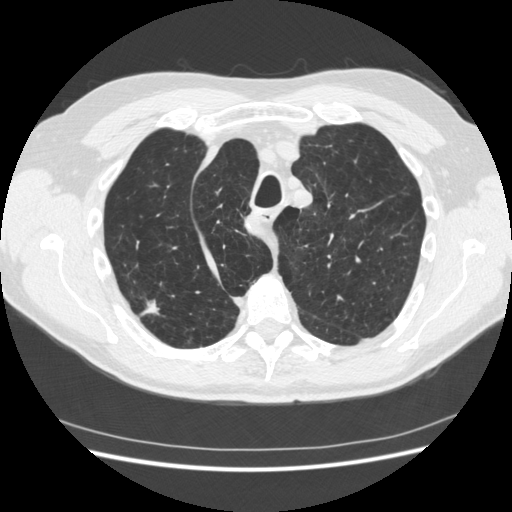
This is axial slice 361 of 481 (slice 1 is the lowest) of a chest CT; the image is 360 mm wide and the slice is 1.25 mm thick. Pulmonary nodule at left=137, top=290, right=167, bottom=318 (box = the union of the readers' outlines on this slice), outlined by all four readers; median longest diameter on this slice 17.1 mm (readers' outlines 14.5–27.5 mm). Ratings, median across the readers with their spread, for the whole nodule: median texture 5/5 (solid) (readers ranged 4/5 to 5/5 (solid)); median margin 2.5/5 (readers ranged 1/5 (indistinct) to 4/5); sphericity 3.5/5 at the median of four readers, spread 2/5 to 5/5 (round); calcification absent, all four readers agreeing; internal structure soft tissue, all four readers agreeing; subtlety 5/5, all four readers agreeing; malignancy likelihood 5/5 at the median of four readers, spread 4–5. Scale key (1–5): texture non-solid→solid, margin indistinct→circumscribed, sphericity linear→round, subtlety extremely subtle→obvious, malignancy likelihood highly unlikely→highly suspicious of cancer. Box edges are in pixels from the top-left corner of the image.
Tube voltage 120 kVp; convolution kernel STANDARD.